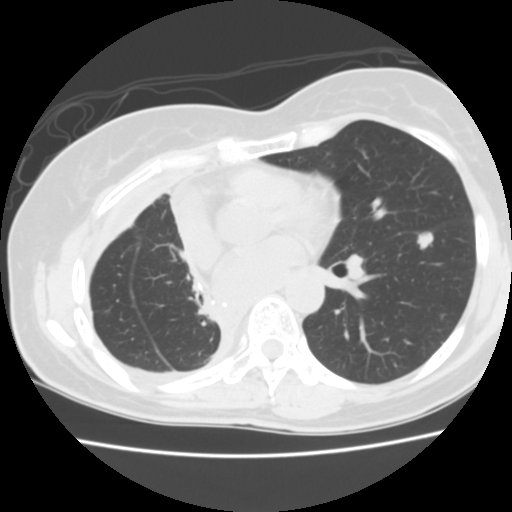
One axial slice (82 of 141, counting up from the lowest) of a chest CT acquired at 120 kVp with the STANDARD kernel; the image is 300 mm wide and the slice is 2.50 mm thick.
Pulmonary nodule outlined by all four readers; box left=416, top=231, right=434, bottom=250 (the union of the readers' outlines on this slice); longest diameter on this slice 11.9 mm on average over the four outlines (11.6–12.5 mm). The readers' prevailing ratings and who disagreed, for the whole nodule: texture 5/5 (solid), all four readers agreeing; margin 4/5 by two of four readers; the rest gave 3/5 (one), 5/5 (circumscribed) (one); sphericity split among the readers: 4/5 (two), 5/5 (round) (two); calcification absent from all four readers; internal structure soft tissue from all four readers; most readers (three of four) put subtlety at 5/5, others 4/5 (one); malignancy likelihood 3/5 by two of four readers; the rest gave 4/5 (one), 5/5 (one). Scale key (1–5): texture non-solid→solid, margin indistinct→circumscribed, sphericity linear→round, subtlety extremely subtle→obvious, malignancy likelihood highly unlikely→highly suspicious of cancer. Box edges are in pixels from the top-left corner of the image.